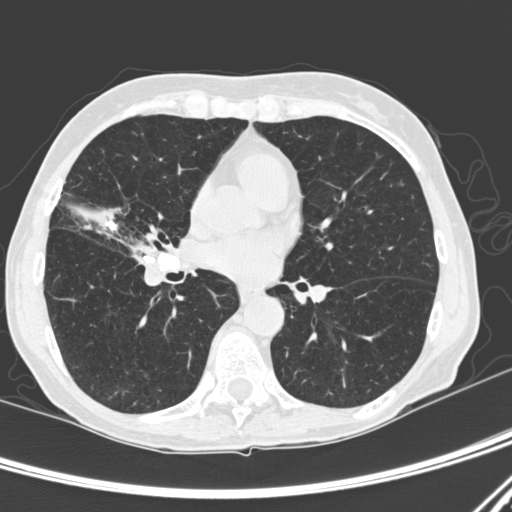
Axial chest CT slice 147 of 300 (counted from the lowest slice); tube voltage 120 kVp, convolution kernel D; slices 1.00 mm thick, image width 311 mm.
Pulmonary nodule at left=110, top=225, right=116, bottom=229 (box = that reader's outline on this slice), outlined by one of the four readers; longest diameter on this slice 4.1 mm. Ratings by that reader, for the whole nodule: texture 5/5 (solid); margin 5/5 (circumscribed); sphericity 3/5 (ovoid); calcification solid calcification; internal structure soft tissue; subtlety 5/5; malignancy likelihood 1/5. Scale key (1–5): texture non-solid→solid, margin indistinct→circumscribed, sphericity linear→round, subtlety extremely subtle→obvious, malignancy likelihood highly unlikely→highly suspicious of cancer. Box edges are in pixels from the top-left corner of the image.